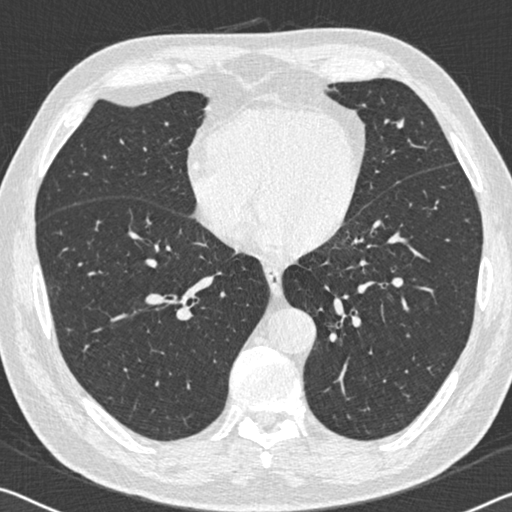
Axial chest CT slice 241 of 536 (counted from the lowest slice); 0.75 mm thick, image width 336 mm. Pulmonary nodule at left=397, top=118, right=404, bottom=129 (box = that reader's outline on this slice), outlined by one of the four readers; longest diameter on this slice 7.9 mm. That reader's ratings, for the whole nodule: texture 5/5 (solid); margin 4/5; sphericity 3/5 (ovoid); calcification absent; internal structure soft tissue; subtlety 4/5; malignancy likelihood 2/5. Scale key (1–5): texture non-solid→solid, margin indistinct→circumscribed, sphericity linear→round, subtlety extremely subtle→obvious, malignancy likelihood highly unlikely→highly suspicious of cancer. Box edges are in pixels from the top-left corner of the image.
Scan settings: 120 kVp, B30f reconstruction kernel.